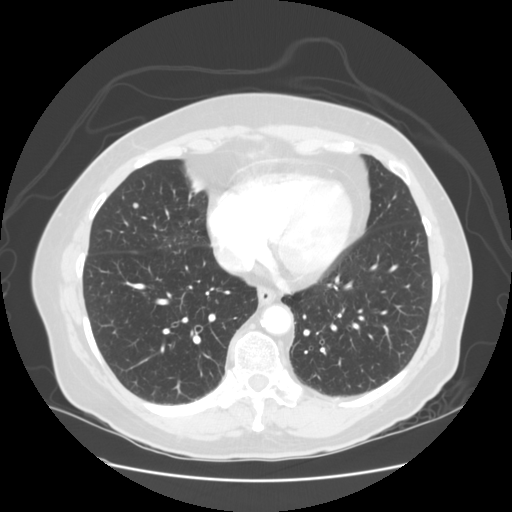
Chest CT, axial plane, 120 kVp, kernel STANDARD. Slice 46/128 from the bottom of the scan; thickness 2.50 mm; image width 380 mm.
Pulmonary nodule, outlined by three of the four readers. Box on this slice left=132, top=202, right=139, bottom=209, the union of the readers' outlines on this slice; median longest diameter on this slice 5.4 mm (readers' outlines 5.0–6.0 mm). Ratings, median across the readers with their spread, for the whole nodule: texture 5/5 (solid) at the median of three readers, spread 4/5 to 5/5 (solid); median margin 5/5 (circumscribed) (readers ranged 4/5 to 5/5 (circumscribed)); median sphericity 5/5 (round) (readers ranged 4/5 to 5/5 (round)); calcification absent from all three readers; internal structure soft tissue from all three readers; median subtlety 3/5 (readers ranged 3–4); malignancy likelihood 3/5 at the median of three readers, spread 2–3. Scale key (1–5): texture non-solid→solid, margin indistinct→circumscribed, sphericity linear→round, subtlety extremely subtle→obvious, malignancy likelihood highly unlikely→highly suspicious of cancer. Box edges are in pixels from the top-left corner of the image.